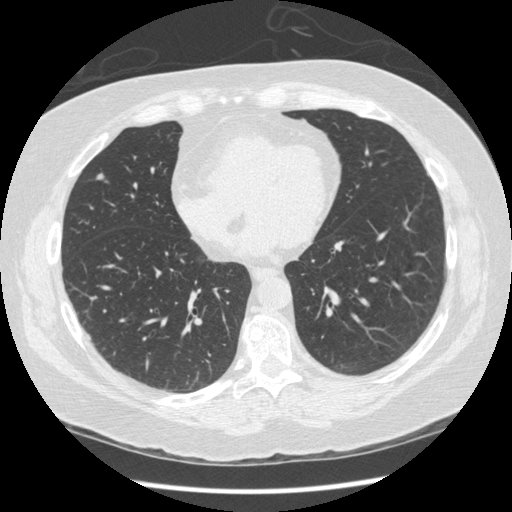
One axial slice (159 of 436, counting up from the lowest) of a chest CT acquired at 120 kVp with the STANDARD kernel; the image is 360 mm wide and the slice is 1.25 mm thick.
Pulmonary nodule, outlined by all four readers. Box on this slice left=95, top=172, right=106, bottom=181, the union of the readers' outlines on this slice; median longest diameter on this slice 7.8 mm (readers' outlines 6.0–8.0 mm). Ratings, median across the readers with their spread, for the whole nodule: texture 5/5 (solid) from all four readers; median margin 4/5 (readers ranged 4/5 to 5/5 (circumscribed)); median sphericity 4.5/5 (readers ranged 3/5 (ovoid) to 5/5 (round)); calcification absent, all four readers agreeing; internal structure soft tissue from all four readers; median subtlety 4/5 (readers ranged 3–5); median malignancy likelihood 3/5 (readers ranged 2–4). Scale key (1–5): texture non-solid→solid, margin indistinct→circumscribed, sphericity linear→round, subtlety extremely subtle→obvious, malignancy likelihood highly unlikely→highly suspicious of cancer. Box edges are in pixels from the top-left corner of the image.